Axial chest CT slice 104 of 133 (counted from the lowest slice); tube voltage 120 kVp, convolution kernel LUNG; slices 2.50 mm thick, image width 360 mm.
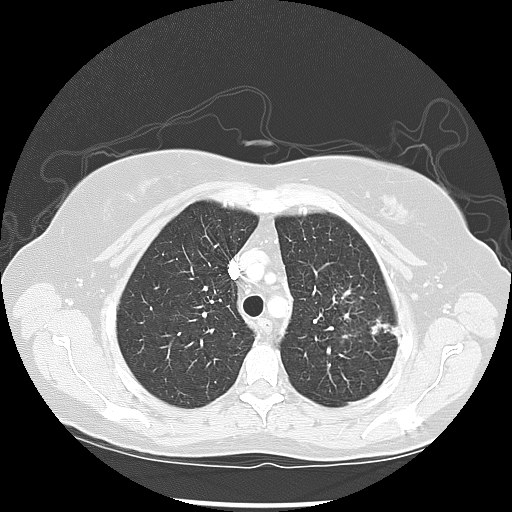
Pulmonary nodule, outlined by all four readers. Box on this slice left=368, top=316, right=399, bottom=338, the union of the readers' outlines on this slice; median longest diameter on this slice 18.6 mm (readers' outlines 15.4–21.8 mm). Median ratings and the readers' spread, for the whole nodule: texture 5/5 (solid), all four readers agreeing; margin 3.5/5 at the median of four readers, spread 2/5 to 5/5 (circumscribed); median sphericity 3/5 (ovoid) (readers ranged 3/5 (ovoid) to 5/5 (round)); calcification absent from all four readers; internal structure soft tissue from all four readers; subtlety 5/5 from all four readers; median malignancy likelihood 4/5 (readers ranged 3–5). Scale key (1–5): texture non-solid→solid, margin indistinct→circumscribed, sphericity linear→round, subtlety extremely subtle→obvious, malignancy likelihood highly unlikely→highly suspicious of cancer. Box edges are in pixels from the top-left corner of the image.